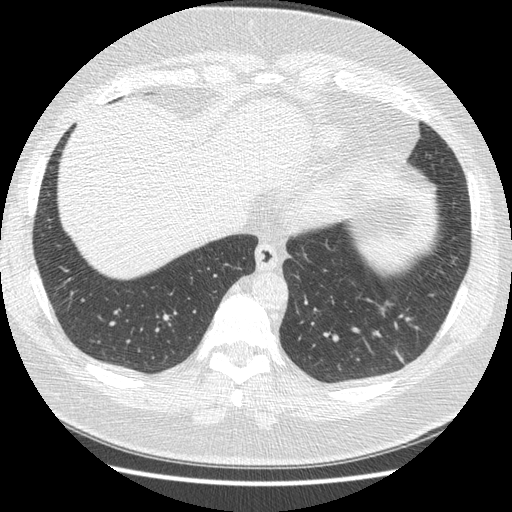
Axial slice 78 of 421 of a chest CT (slice 1 is the lowest), reconstructed with the STANDARD kernel at 120 kVp; 1.25 mm slice thickness and 360 mm image width.
Pulmonary nodule at left=395, top=350, right=404, bottom=364 (box = the union of the readers' outlines on this slice), outlined four times (the source holds four more outlines, not used), two of them on this slice; median longest diameter on this slice 10.0 mm (readers' outlines 8.6–11.3 mm). Median ratings and the readers' spread, for the whole nodule: median texture 5/5 (solid) (readers ranged 4/5 to 5/5 (solid)); median margin 4/5 (readers ranged 3/5 to 4/5); sphericity 2.5/5 at the median of four readers, spread 2/5 to 4/5; calcification absent, all four readers agreeing; internal structure soft tissue, all four readers agreeing; median subtlety 5/5 (readers ranged 4–5); median malignancy likelihood 3.5/5 (readers ranged 2–5). Scale key (1–5): texture non-solid→solid, margin indistinct→circumscribed, sphericity linear→round, subtlety extremely subtle→obvious, malignancy likelihood highly unlikely→highly suspicious of cancer. Box edges are in pixels from the top-left corner of the image.